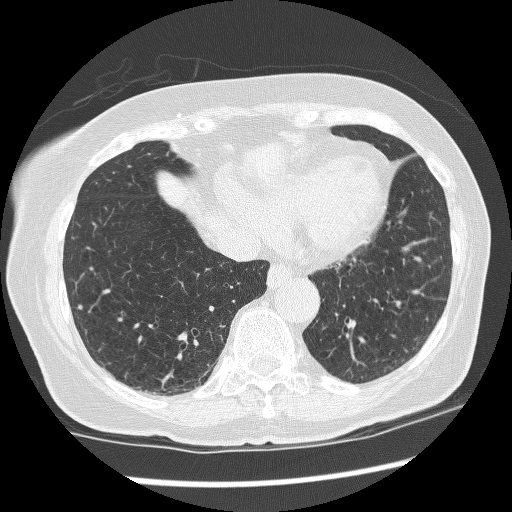
Slice 88/247 of a chest CT, counting up from the lowest; image width 329 mm, slice thickness 1.25 mm. Pulmonary nodule at left=76, top=303, right=83, bottom=310 (box = the union of the readers' outlines on this slice), outlined by all four readers; the four outlines give a longest diameter on this slice between 4.1 and 5.0 mm. Ratings across the readers, for the whole nodule: texture 5/5 (solid) from all four readers; margin from 4/5 to 5/5 (circumscribed) across the four readers; sphericity from 4/5 to 5/5 (round) across the four readers; calcification absent from all four readers; internal structure soft tissue, all four readers agreeing; subtlety rated between 2 and 5 out of 5 by the four readers; malignancy likelihood 3/5, all four readers agreeing. Scale key (1–5): texture non-solid→solid, margin indistinct→circumscribed, sphericity linear→round, subtlety extremely subtle→obvious, malignancy likelihood highly unlikely→highly suspicious of cancer. Box edges are in pixels from the top-left corner of the image.
Tube voltage 120 kVp; convolution kernel BONE.